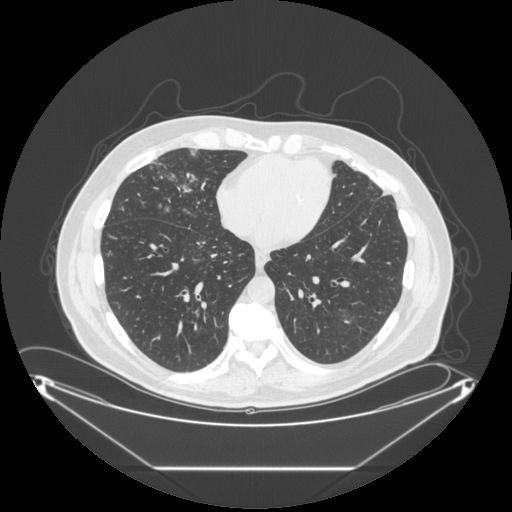
Axial slice 112 of 297 of a chest CT (slice 1 is the lowest), reconstructed with the STANDARD kernel at 120 kVp; 1.25 mm slice thickness and 486 mm image width.
No nodule 3 mm or larger was outlined here by any reader.